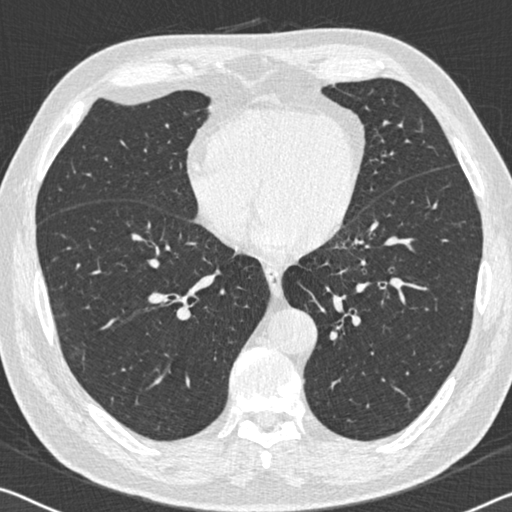
Chest CT, axial plane, 120 kVp, kernel B30f. Slice 243/536 from the bottom of the scan; thickness 0.75 mm; image width 336 mm.
Pulmonary nodule outlined by one of the four readers; box left=398, top=123, right=402, bottom=128 (that reader's outline on this slice); longest diameter on this slice 3.7 mm. Ratings by that reader, for the whole nodule: texture 5/5 (solid); margin 4/5; sphericity 3/5 (ovoid); calcification absent; internal structure soft tissue; subtlety 4/5; malignancy likelihood 2/5. Scale key (1–5): texture non-solid→solid, margin indistinct→circumscribed, sphericity linear→round, subtlety extremely subtle→obvious, malignancy likelihood highly unlikely→highly suspicious of cancer. Box edges are in pixels from the top-left corner of the image.